Chest CT, axial plane, 120 kVp, kernel STANDARD. Slice 284/465 from the bottom of the scan; thickness 1.25 mm; image width 300 mm.
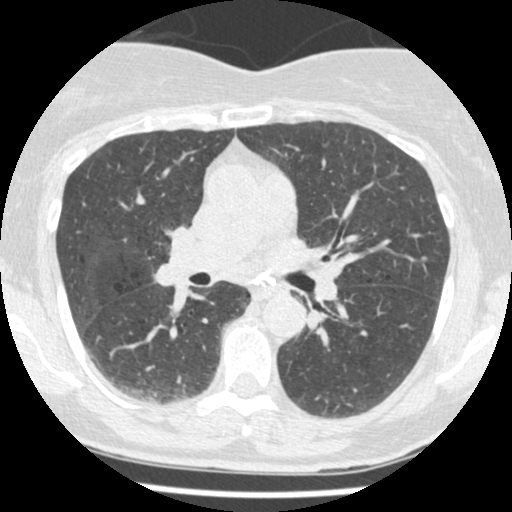
Pulmonary nodule at left=421, top=256, right=427, bottom=261 (box = the union of the readers' outlines on this slice), outlined by all four readers; longest diameter on this slice 4.0 mm on average over the four outlines (3.8–4.2 mm). Ratings, by the readers' most common answer with dissent counted, for the whole nodule: texture 5/5 (solid) from all four readers; margin split among the readers: 4/5 (two), 5/5 (circumscribed) (two); sphericity 4/5 by three of four readers; the rest gave 3/5 (ovoid) (one); calcification absent from all four readers; internal structure soft tissue, all four readers agreeing; subtlety 3/5 by two of four readers; the rest gave 2/5 (one), 4/5 (one); most readers (three of four) put malignancy likelihood at 3/5, others 2/5 (one). Scale key (1–5): texture non-solid→solid, margin indistinct→circumscribed, sphericity linear→round, subtlety extremely subtle→obvious, malignancy likelihood highly unlikely→highly suspicious of cancer. Box edges are in pixels from the top-left corner of the image.